One axial slice (214 of 558, counting up from the lowest) of a chest CT acquired at 120 kVp with the B30f kernel; the image is 332 mm wide and the slice is 0.75 mm thick.
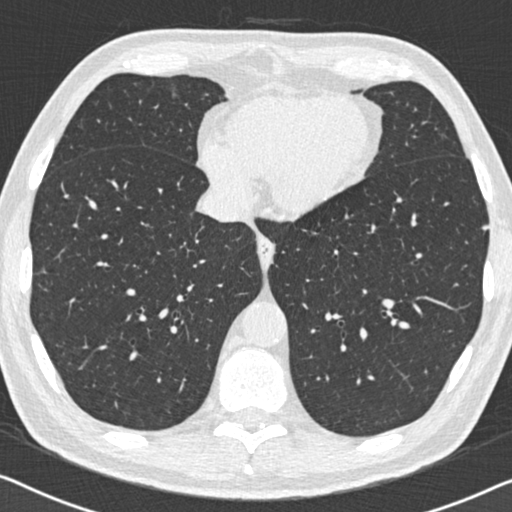
Pulmonary nodule at left=482, top=225, right=489, bottom=231 (box = the union of the readers' outlines on this slice), outlined by two of the four readers; longest diameter on this slice 4.7 mm on average over the two outlines (4.7 mm). The readers' prevailing ratings and who disagreed, for the whole nodule: texture split among the readers: 4/5 (one), 5/5 (solid) (one); margin 4/5 from both readers; sphericity split among the readers: 4/5 (one), 5/5 (round) (one); calcification absent from both readers; internal structure soft tissue from both readers; subtlety split among the readers: 3/5 (one), 5/5 (one); malignancy likelihood split among the readers: 2/5 (one), 3/5 (one). Scale key (1–5): texture non-solid→solid, margin indistinct→circumscribed, sphericity linear→round, subtlety extremely subtle→obvious, malignancy likelihood highly unlikely→highly suspicious of cancer. Box edges are in pixels from the top-left corner of the image.